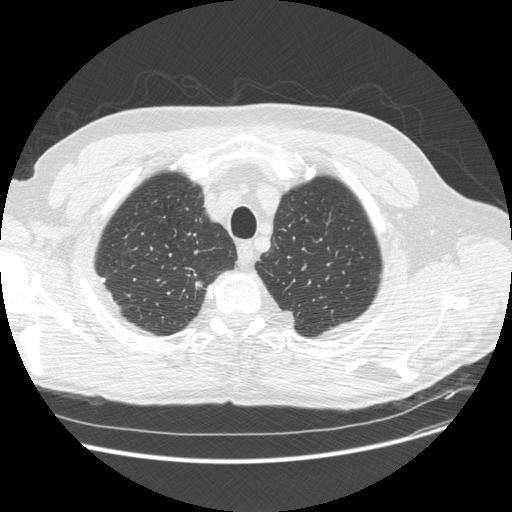
This is axial slice 455 of 513 (slice 1 is the lowest) of a chest CT; the image is 380 mm wide and the slice is 1.25 mm thick. Pulmonary nodule, outlined by all four readers. Box on this slice left=194, top=280, right=203, bottom=289, the union of the readers' outlines on this slice; longest diameter on this slice 6.8 mm on average over the four outlines (6.0–7.4 mm). The readers' prevailing ratings and who disagreed, for the whole nodule: texture split among the readers: 4/5 (two), 5/5 (solid) (two); margin 4/5 by two of four readers; the rest gave 2/5 (one), 5/5 (circumscribed) (one); sphericity split among the readers: 2/5 (one), 3/5 (ovoid) (one), 4/5 (one), 5/5 (round) (one); calcification absent, all four readers agreeing; internal structure soft tissue, all four readers agreeing; subtlety 5/5 by two of four readers; the rest gave 3/5 (one), 4/5 (one); malignancy likelihood split among the readers: 4/5 (two), 5/5 (two). Scale key (1–5): texture non-solid→solid, margin indistinct→circumscribed, sphericity linear→round, subtlety extremely subtle→obvious, malignancy likelihood highly unlikely→highly suspicious of cancer. Box edges are in pixels from the top-left corner of the image.
Scan settings: 120 kVp, STANDARD reconstruction kernel.